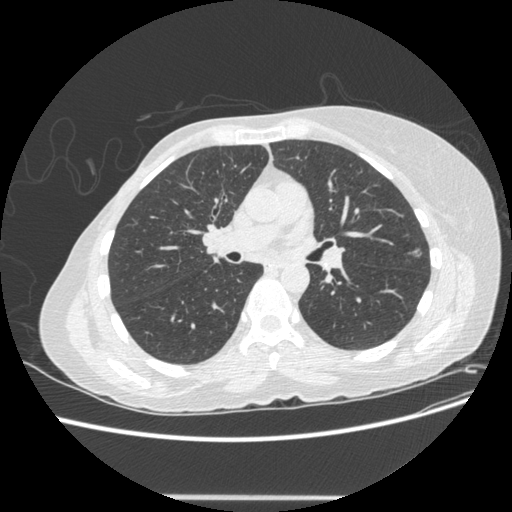
Axial chest CT slice 261 of 500 (counted from the lowest slice); tube voltage 120 kVp, convolution kernel STANDARD; slices 1.25 mm thick, image width 360 mm.
Pulmonary nodule, outlined by all four readers. Box on this slice left=411, top=248, right=422, bottom=257, the union of the readers' outlines on this slice; median longest diameter on this slice 7.2 mm (readers' outlines 6.3–8.0 mm). Ratings, median across the readers with their spread, for the whole nodule: texture 3/5 (part-solid) at the median of four readers, spread 1/5 (non-solid) to 5/5 (solid); median margin 3/5 (readers ranged 1/5 (indistinct) to 5/5 (circumscribed)); median sphericity 4.5/5 (readers ranged 3/5 (ovoid) to 5/5 (round)); calcification absent from all four readers; internal structure soft tissue from all four readers; median subtlety 4.5/5 (readers ranged 3–5); malignancy likelihood 4/5 at the median of four readers, spread 3–5. Scale key (1–5): texture non-solid→solid, margin indistinct→circumscribed, sphericity linear→round, subtlety extremely subtle→obvious, malignancy likelihood highly unlikely→highly suspicious of cancer. Box edges are in pixels from the top-left corner of the image.